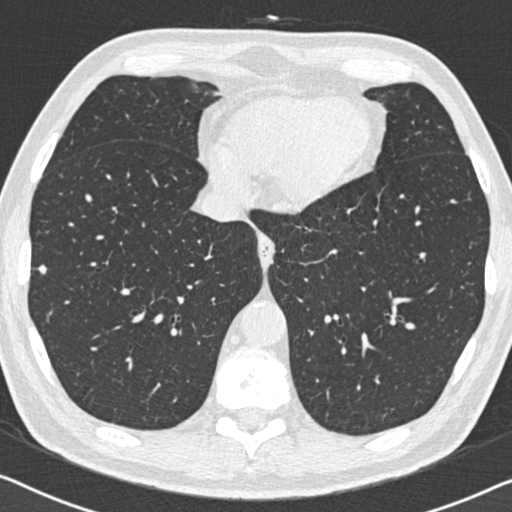
This is axial slice 209 of 558 (slice 1 is the lowest) of a chest CT; the image is 332 mm wide and the slice is 0.75 mm thick. Pulmonary nodule, outlined by all four readers. Box on this slice left=38, top=265, right=47, bottom=274, the union of the readers' outlines on this slice; median longest diameter on this slice 6.4 mm (readers' outlines 5.2–6.7 mm). Median ratings and the readers' spread, for the whole nodule: texture 5/5 (solid) from all four readers; margin 4.5/5 at the median of four readers, spread 4/5 to 5/5 (circumscribed); sphericity 5/5 (round) from all four readers; calcification absent from all four readers; internal structure soft tissue from all four readers; subtlety 4/5 at the median of four readers, spread 3–5; malignancy likelihood 2.5/5 at the median of four readers, spread 2–4. Scale key (1–5): texture non-solid→solid, margin indistinct→circumscribed, sphericity linear→round, subtlety extremely subtle→obvious, malignancy likelihood highly unlikely→highly suspicious of cancer. Box edges are in pixels from the top-left corner of the image.
Tube voltage 120 kVp; convolution kernel B30f.